Axial chest CT slice 175 of 209 (counted from the lowest slice); tube voltage 120 kVp, convolution kernel BONE; slices 1.25 mm thick, image width 316 mm.
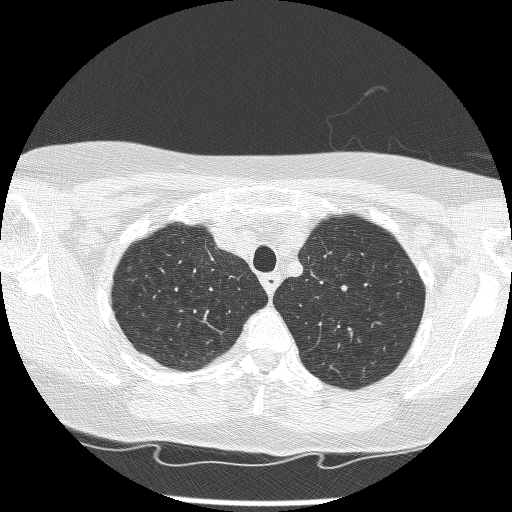
Pulmonary nodule, outlined by one of the four readers. Box on this slice left=127, top=265, right=132, bottom=272, that reader's outline on this slice; longest diameter on this slice 5.3 mm. That reader's ratings, for the whole nodule: texture 1/5 (non-solid); margin 1/5 (indistinct); sphericity 4/5; calcification absent; internal structure soft tissue; subtlety 1/5; malignancy likelihood 2/5. Scale key (1–5): texture non-solid→solid, margin indistinct→circumscribed, sphericity linear→round, subtlety extremely subtle→obvious, malignancy likelihood highly unlikely→highly suspicious of cancer. Box edges are in pixels from the top-left corner of the image.